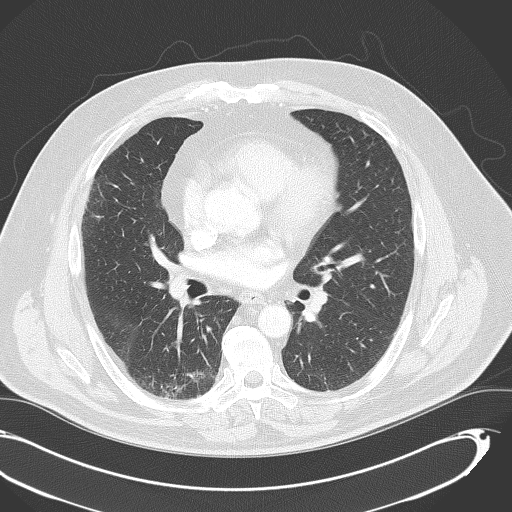
Slice 199/333 of a chest CT, counting up from the lowest; image width 397 mm, slice thickness 2.00 mm. Pulmonary nodule, outlined by all four readers, three of them on this slice. Box on this slice left=91, top=213, right=104, bottom=218, the union of the readers' outlines on this slice; median longest diameter on this slice 7.0 mm (readers' outlines 4.5–7.9 mm). Ratings, median across the readers with their spread, for the whole nodule: texture 5/5 (solid) from all four readers; median margin 4/5 (readers ranged 4/5 to 5/5 (circumscribed)); median sphericity 5/5 (round) (readers ranged 4/5 to 5/5 (round)); calcification: absent (three), non-central calcification (one); internal structure soft tissue, all four readers agreeing; median subtlety 4.5/5 (readers ranged 3–5); median malignancy likelihood 3.5/5 (readers ranged 1–4). Scale key (1–5): texture non-solid→solid, margin indistinct→circumscribed, sphericity linear→round, subtlety extremely subtle→obvious, malignancy likelihood highly unlikely→highly suspicious of cancer. Box edges are in pixels from the top-left corner of the image.
Scan settings: 120 kVp, B70f reconstruction kernel.